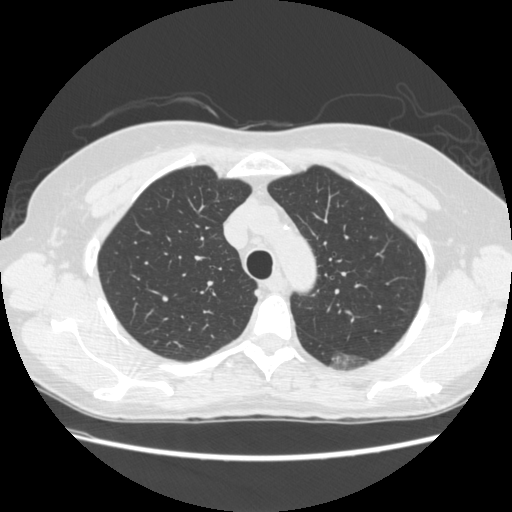
This is axial slice 192 of 261 (slice 1 is the lowest) of a chest CT; the image is 349 mm wide and the slice is 1.25 mm thick. Pulmonary nodule, outlined by two of the four readers. Box on this slice left=328, top=351, right=370, bottom=370, the union of the readers' outlines on this slice; the two outlines give a longest diameter on this slice between 26.9 and 28.8 mm. Ratings across the readers, for the whole nodule: texture from 1/5 (non-solid) to 2/5 across the two readers; margin from 1/5 (indistinct) to 2/5 across the two readers; sphericity from 3/5 (ovoid) to 5/5 (round) across the two readers; calcification absent from both readers; internal structure soft tissue, both readers agreeing; subtlety 1–2/5 (the readers disagree); malignancy likelihood rated between 4 and 5 out of 5 by the two readers. Scale key (1–5): texture non-solid→solid, margin indistinct→circumscribed, sphericity linear→round, subtlety extremely subtle→obvious, malignancy likelihood highly unlikely→highly suspicious of cancer. Box edges are in pixels from the top-left corner of the image.
Acquired at 120 kVp and reconstructed with the STANDARD kernel.